Axial slice 152 of 300 of a chest CT (slice 1 is the lowest), reconstructed with the D kernel at 120 kVp; 2.00 mm slice thickness and 347 mm image width.
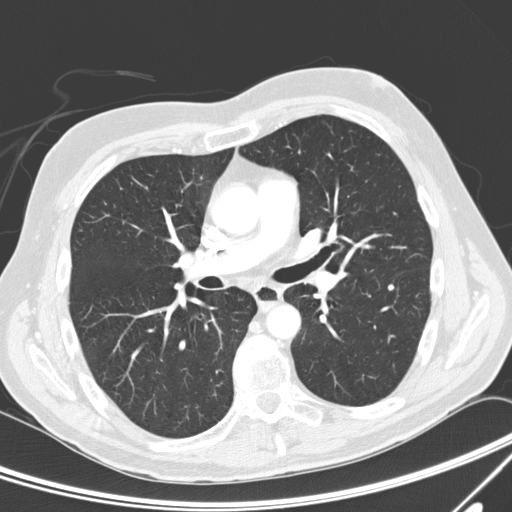
Pulmonary nodule at left=386, top=284, right=395, bottom=292 (box = the union of the readers' outlines on this slice), outlined by all four readers; longest diameter on this slice 5.7 mm on average over the four outlines (4.9–6.4 mm). Ratings, by the readers' most common answer with dissent counted, for the whole nodule: texture 5/5 (solid) from all four readers; margin 5/5 (circumscribed) from all four readers; sphericity 4/5 by three of four readers; the rest gave 5/5 (round) (one); calcification solid calcification by three of four readers, absent (one); internal structure soft tissue from all four readers; subtlety 5/5 by three of four readers; the rest gave 4/5 (one); malignancy likelihood 1/5 by three of four readers; the rest gave 2/5 (one). Scale key (1–5): texture non-solid→solid, margin indistinct→circumscribed, sphericity linear→round, subtlety extremely subtle→obvious, malignancy likelihood highly unlikely→highly suspicious of cancer. Box edges are in pixels from the top-left corner of the image.